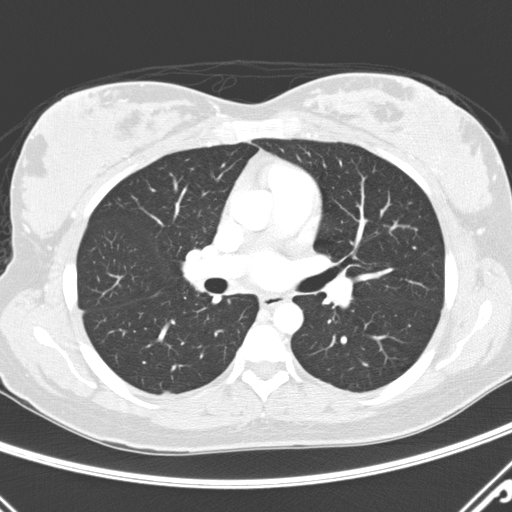
One axial slice (170 of 290, counting up from the lowest) of a chest CT acquired at 120 kVp with the D kernel; the image is 332 mm wide and the slice is 2.00 mm thick.
Pulmonary nodule outlined by one of the four readers; box left=162, top=391, right=170, bottom=394 (that reader's outline on this slice); longest diameter on this slice 5.2 mm. Ratings by that reader, for the whole nodule: texture 5/5 (solid); margin 5/5 (circumscribed); sphericity 3/5 (ovoid); calcification absent; internal structure soft tissue; subtlety 5/5; malignancy likelihood 3/5. Scale key (1–5): texture non-solid→solid, margin indistinct→circumscribed, sphericity linear→round, subtlety extremely subtle→obvious, malignancy likelihood highly unlikely→highly suspicious of cancer. Box edges are in pixels from the top-left corner of the image.